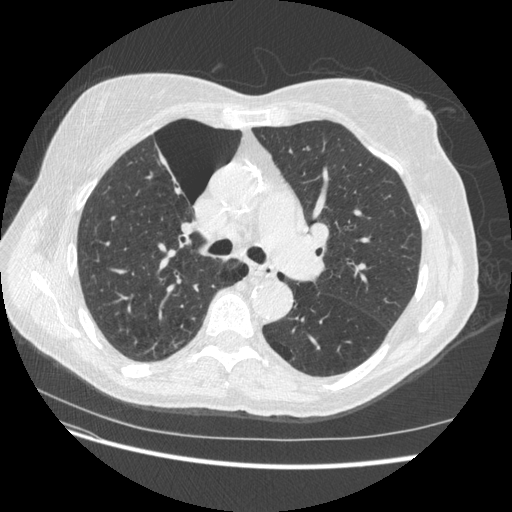
This is axial slice 306 of 509 (slice 1 is the lowest) of a chest CT; the image is 360 mm wide and the slice is 1.25 mm thick. None of the four readers outlined a nodule of 3 mm or more on this slice.
Tube voltage 120 kVp; convolution kernel STANDARD.